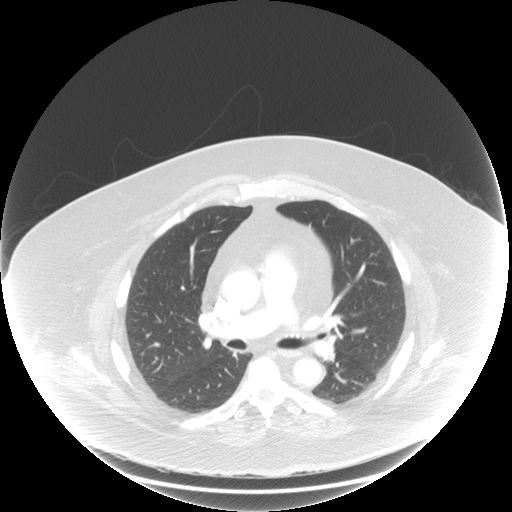
Axial chest CT slice 85 of 143 (counted from the lowest slice); tube voltage 120 kVp, convolution kernel STANDARD; slices 2.50 mm thick, image width 500 mm.
This slice carries no reader outline of a nodule 3 mm or larger.